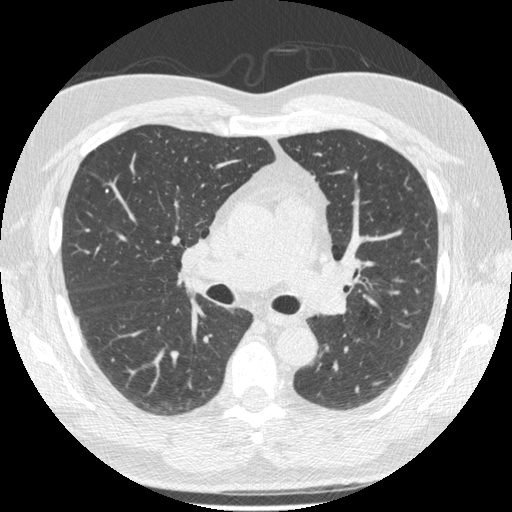
Axial slice 334 of 557 of a chest CT (slice 1 is the lowest), reconstructed with the STANDARD kernel at 120 kVp; 1.25 mm slice thickness and 360 mm image width.
The readers outlined no nodule of 3 mm or more on this slice.